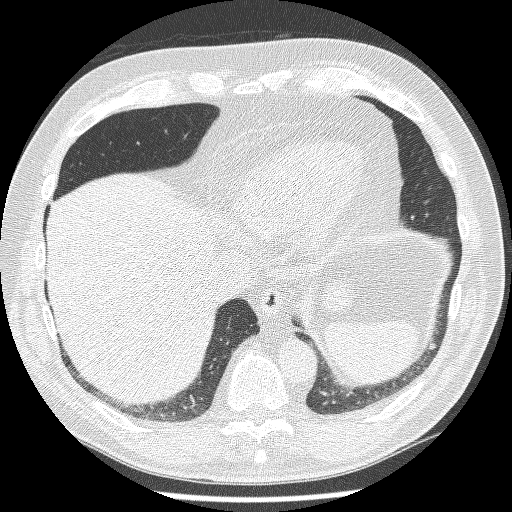
One axial slice (72 of 244, counting up from the lowest) of a chest CT acquired at 120 kVp with the BONE kernel; the image is 345 mm wide and the slice is 1.25 mm thick.
Pulmonary nodule, outlined by three of the four readers. Box on this slice left=429, top=341, right=437, bottom=350, the union of the readers' outlines on this slice; longest diameter on this slice 5.6 mm on average over the three outlines (4.9–6.4 mm). The readers' prevailing ratings and who disagreed, for the whole nodule: most readers (two of three) put texture at 4/5, others 5/5 (solid) (one); margin split among the readers: 2/5 (one), 4/5 (one), 5/5 (circumscribed) (one); sphericity split among the readers: 3/5 (ovoid) (one), 4/5 (one), 5/5 (round) (one); calcification absent, all three readers agreeing; internal structure soft tissue, all three readers agreeing; subtlety split among the readers: 1/5 (one), 2/5 (one), 3/5 (one); most readers (two of three) put malignancy likelihood at 3/5, others 2/5 (one). Scale key (1–5): texture non-solid→solid, margin indistinct→circumscribed, sphericity linear→round, subtlety extremely subtle→obvious, malignancy likelihood highly unlikely→highly suspicious of cancer. Box edges are in pixels from the top-left corner of the image.